Axial slice 262 of 301 of a chest CT (slice 1 is the lowest), reconstructed with the STANDARD kernel at 120 kVp; 1.25 mm slice thickness and 385 mm image width.
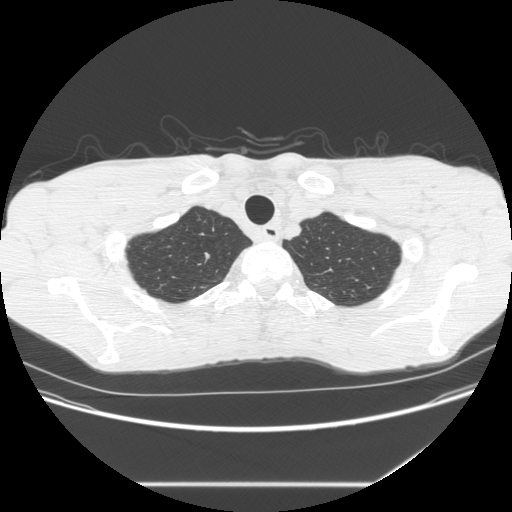
Pulmonary nodule at left=206, top=254, right=210, bottom=258 (box = that reader's outline on this slice), outlined by one of the four readers; longest diameter on this slice 3.8 mm. That reader's ratings, for the whole nodule: texture 4/5; margin 2/5; sphericity 4/5; calcification absent; internal structure soft tissue; subtlety 2/5; malignancy likelihood 2/5. Scale key (1–5): texture non-solid→solid, margin indistinct→circumscribed, sphericity linear→round, subtlety extremely subtle→obvious, malignancy likelihood highly unlikely→highly suspicious of cancer. Box edges are in pixels from the top-left corner of the image.